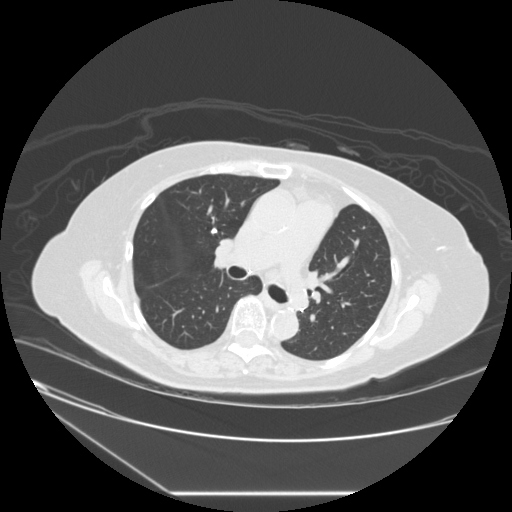
One axial slice (161 of 241, counting up from the lowest) of a chest CT acquired at 120 kVp with the STANDARD kernel; the image is 396 mm wide and the slice is 1.25 mm thick.
Pulmonary nodule at left=210, top=227, right=218, bottom=234 (box = the union of the readers' outlines on this slice), outlined by three of the four readers; longest diameter on this slice 5.9 mm on average over the three outlines (5.5–6.7 mm). Ratings, by the readers' most common answer with dissent counted, for the whole nodule: texture 5/5 (solid) from all three readers; margin 5/5 (circumscribed) from all three readers; sphericity 3/5 (ovoid) by two of three readers; the rest gave 5/5 (round) (one); calcification solid calcification by two of three readers, central calcification (one); internal structure soft tissue from all three readers; subtlety 5/5 by two of three readers; the rest gave 4/5 (one); malignancy likelihood 1/5 from all three readers. Scale key (1–5): texture non-solid→solid, margin indistinct→circumscribed, sphericity linear→round, subtlety extremely subtle→obvious, malignancy likelihood highly unlikely→highly suspicious of cancer. Box edges are in pixels from the top-left corner of the image.